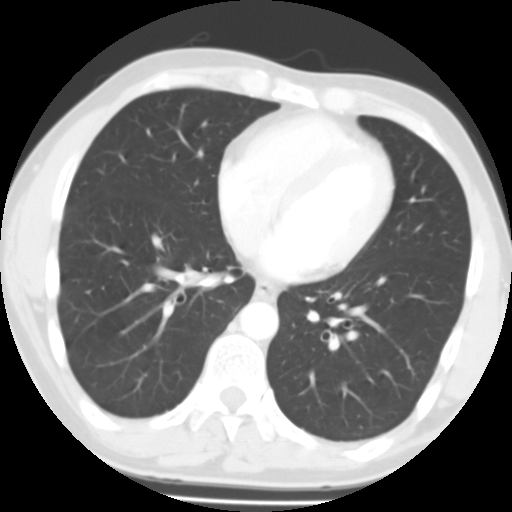
Axial chest CT slice 54 of 126 (counted from the lowest slice); 3.00 mm thick, image width 298 mm. None of the four readers outlined a nodule of 3 mm or more on this slice.
Scan settings: 135 kVp, FC01 reconstruction kernel.